Chest CT, axial plane, 120 kVp, kernel BONE. Slice 89/247 from the bottom of the scan; thickness 1.25 mm; image width 329 mm.
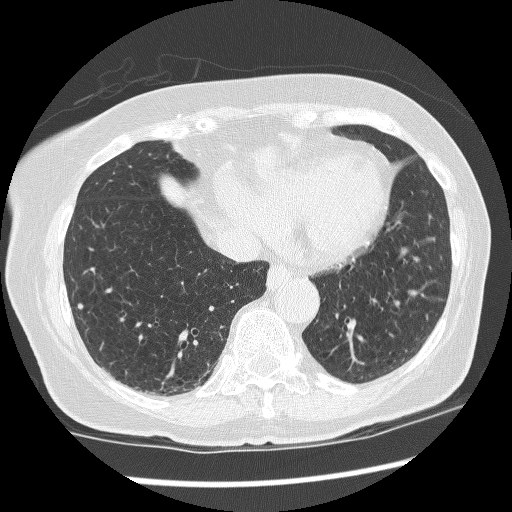
Pulmonary nodule at left=76, top=303, right=83, bottom=310 (box = the union of the readers' outlines on this slice), outlined by all four readers; longest diameter on this slice 4.8 mm on average over the four outlines (4.6–4.9 mm). The readers' prevailing ratings and who disagreed, for the whole nodule: texture 5/5 (solid), all four readers agreeing; margin split among the readers: 4/5 (two), 5/5 (circumscribed) (two); sphericity 5/5 (round) by three of four readers; the rest gave 4/5 (one); calcification absent from all four readers; internal structure soft tissue, all four readers agreeing; subtlety 2/5 by two of four readers; the rest gave 4/5 (one), 5/5 (one); malignancy likelihood 3/5, all four readers agreeing. Scale key (1–5): texture non-solid→solid, margin indistinct→circumscribed, sphericity linear→round, subtlety extremely subtle→obvious, malignancy likelihood highly unlikely→highly suspicious of cancer. Box edges are in pixels from the top-left corner of the image.